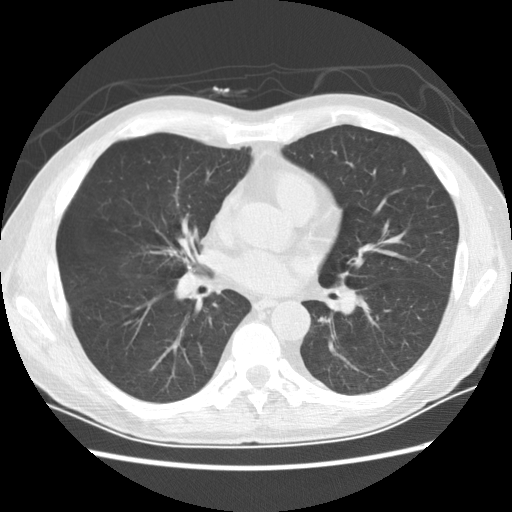
Chest CT, axial plane, 120 kVp, kernel STANDARD. Slice 73/154 from the bottom of the scan; thickness 2.50 mm; image width 350 mm.
Pulmonary nodule outlined by two of the four readers, one of them on this slice; box left=402, top=169, right=404, bottom=174 (the one reader's outline on this slice); longest diameter on this slice 3.7 mm. Ratings, by the readers' most common answer with dissent counted, for the whole nodule: texture 5/5 (solid), both readers agreeing; margin split among the readers: 3/5 (one), 5/5 (circumscribed) (one); sphericity split among the readers: 3/5 (ovoid) (one), 4/5 (one); calcification absent from both readers; internal structure soft tissue, both readers agreeing; subtlety split among the readers: 2/5 (one), 4/5 (one); malignancy likelihood 2/5, both readers agreeing. Scale key (1–5): texture non-solid→solid, margin indistinct→circumscribed, sphericity linear→round, subtlety extremely subtle→obvious, malignancy likelihood highly unlikely→highly suspicious of cancer. Box edges are in pixels from the top-left corner of the image.